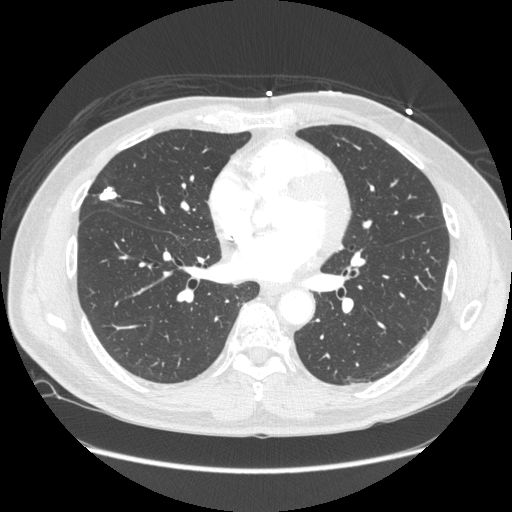
One axial slice (109 of 261, counting up from the lowest) of a chest CT acquired at 120 kVp with the STANDARD kernel; the image is 400 mm wide and the slice is 1.25 mm thick.
Pulmonary nodule, outlined by all four readers. Box on this slice left=98, top=186, right=118, bottom=201, the union of the readers' outlines on this slice; longest diameter on this slice 14.9 mm on average over the four outlines (14.4–15.2 mm). Ratings, by the readers' most common answer with dissent counted, for the whole nodule: texture 5/5 (solid) from all four readers; margin 5/5 (circumscribed) by three of four readers; the rest gave 4/5 (one); sphericity 3/5 (ovoid) by two of four readers; the rest gave 4/5 (one), 5/5 (round) (one); calcification solid calcification by three of four readers, absent (one); internal structure soft tissue, all four readers agreeing; subtlety 5/5, all four readers agreeing; malignancy likelihood 1/5 by three of four readers; the rest gave 4/5 (one). Scale key (1–5): texture non-solid→solid, margin indistinct→circumscribed, sphericity linear→round, subtlety extremely subtle→obvious, malignancy likelihood highly unlikely→highly suspicious of cancer. Box edges are in pixels from the top-left corner of the image.